One axial slice (409 of 481, counting up from the lowest) of a chest CT acquired at 120 kVp with the STANDARD kernel; the image is 380 mm wide and the slice is 1.25 mm thick.
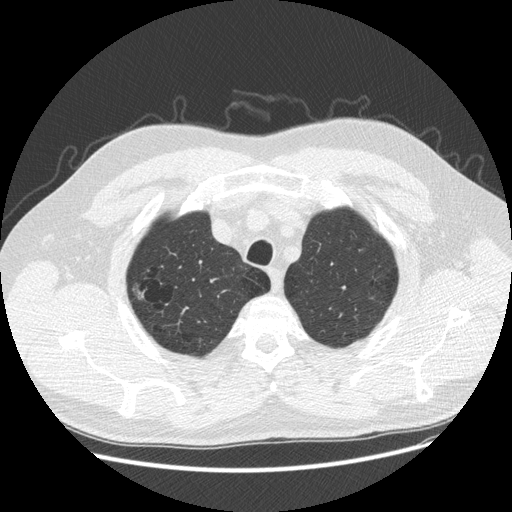
Pulmonary nodule, outlined by two of the four readers. Box on this slice left=132, top=282, right=143, bottom=300, the union of the readers' outlines on this slice; longest diameter on this slice 12.3 mm on average over the two outlines (12.2–12.3 mm). Ratings, by the readers' most common answer with dissent counted, for the whole nodule: texture 1/5 (non-solid) from both readers; margin split among the readers: 1/5 (indistinct) (one), 2/5 (one); sphericity split among the readers: 3/5 (ovoid) (one), 5/5 (round) (one); calcification absent from both readers; internal structure soft tissue, both readers agreeing; subtlety split among the readers: 1/5 (one), 2/5 (one); malignancy likelihood split among the readers: 2/5 (one), 4/5 (one). Scale key (1–5): texture non-solid→solid, margin indistinct→circumscribed, sphericity linear→round, subtlety extremely subtle→obvious, malignancy likelihood highly unlikely→highly suspicious of cancer. Box edges are in pixels from the top-left corner of the image.